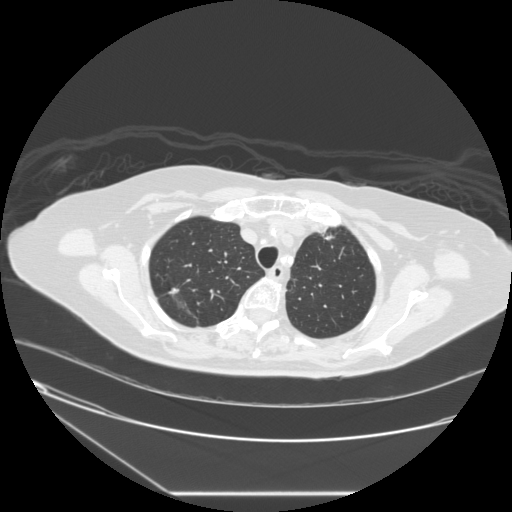
Axial slice 202 of 241 of a chest CT (slice 1 is the lowest), reconstructed with the STANDARD kernel at 120 kVp; 1.25 mm slice thickness and 396 mm image width.
Pulmonary nodule, outlined by two of the four readers, one of them on this slice. Box on this slice left=172, top=288, right=178, bottom=292, the one reader's outline on this slice; longest diameter on this slice 5.6 mm. Ratings across the readers, for the whole nodule: texture 5/5 (solid), both readers agreeing; margin 5/5 (circumscribed), both readers agreeing; sphericity from 2/5 to 3/5 (ovoid) across the two readers; calcification split among the readers: absent (one), solid calcification (one); internal structure soft tissue from both readers; subtlety rated between 3 and 5 out of 5 by the two readers; malignancy likelihood rated between 1 and 2 out of 5 by the two readers. Scale key (1–5): texture non-solid→solid, margin indistinct→circumscribed, sphericity linear→round, subtlety extremely subtle→obvious, malignancy likelihood highly unlikely→highly suspicious of cancer. Box edges are in pixels from the top-left corner of the image.